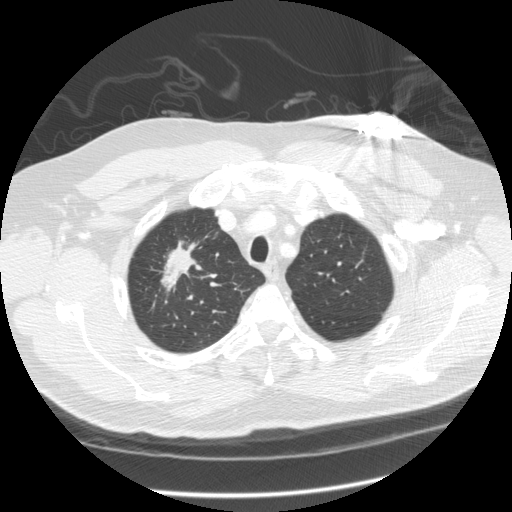
This is axial slice 257 of 305 (slice 1 is the lowest) of a chest CT; the image is 375 mm wide and the slice is 1.25 mm thick. Pulmonary nodule outlined by three of the four readers; box left=158, top=239, right=203, bottom=293 (the union of the readers' outlines on this slice); median longest diameter on this slice 41.3 mm (readers' outlines 40.3–42.9 mm). Ratings, median across the readers with their spread, for the whole nodule: texture 4/5 at the median of three readers, spread 3/5 (part-solid) to 5/5 (solid); margin 3/5 at the median of three readers, spread 1/5 (indistinct) to 4/5; median sphericity 3/5 (ovoid) (readers ranged 2/5 to 3/5 (ovoid)); calcification absent from all three readers; internal structure soft tissue, all three readers agreeing; subtlety 5/5 from all three readers; malignancy likelihood 5/5, all three readers agreeing. Scale key (1–5): texture non-solid→solid, margin indistinct→circumscribed, sphericity linear→round, subtlety extremely subtle→obvious, malignancy likelihood highly unlikely→highly suspicious of cancer. Box edges are in pixels from the top-left corner of the image.
Tube voltage 120 kVp; convolution kernel STANDARD.